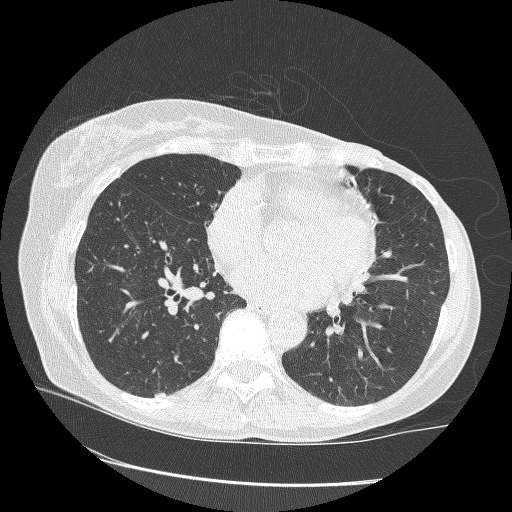
Slice 132/265 of a chest CT, counting up from the lowest; image width 340 mm, slice thickness 1.25 mm. Pulmonary nodule outlined by three of the four readers; box left=154, top=392, right=167, bottom=399 (the union of the readers' outlines on this slice); longest diameter on this slice 7.8 mm on average over the three outlines (6.7–8.4 mm). Ratings, by the readers' most common answer with dissent counted, for the whole nodule: texture 5/5 (solid), all three readers agreeing; most readers (two of three) put margin at 5/5 (circumscribed), others 4/5 (one); most readers (two of three) put sphericity at 3/5 (ovoid), others 2/5 (one); calcification absent from all three readers; internal structure soft tissue from all three readers; subtlety 4/5, all three readers agreeing; malignancy likelihood 3/5 by two of three readers; the rest gave 2/5 (one). Scale key (1–5): texture non-solid→solid, margin indistinct→circumscribed, sphericity linear→round, subtlety extremely subtle→obvious, malignancy likelihood highly unlikely→highly suspicious of cancer. Box edges are in pixels from the top-left corner of the image.
Acquired at 120 kVp and reconstructed with the BONE kernel.